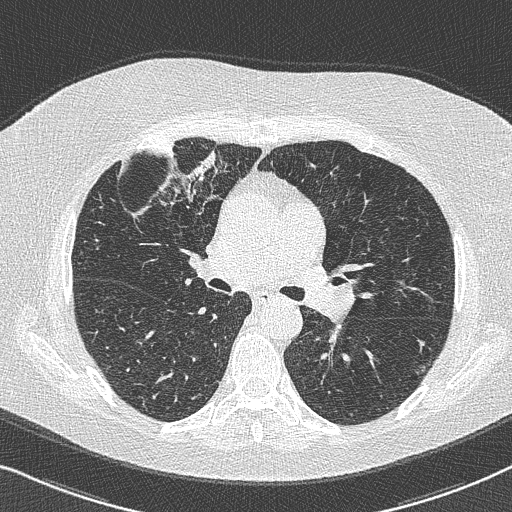
Slice 456/733 of a chest CT, counting up from the lowest; image width 326 mm, slice thickness 0.60 mm. Pulmonary nodule outlined by all four readers, two of them on this slice; box left=414, top=365, right=425, bottom=374 (the union of the readers' outlines on this slice); median longest diameter on this slice 7.2 mm (readers' outlines 6.0–8.3 mm). Ratings, median across the readers with their spread, for the whole nodule: texture 5/5 (solid) from all four readers; median margin 3.5/5 (readers ranged 3/5 to 5/5 (circumscribed)); median sphericity 3/5 (ovoid) (readers ranged 3/5 (ovoid) to 5/5 (round)); calcification absent, all four readers agreeing; internal structure soft tissue, all four readers agreeing; median subtlety 4.5/5 (readers ranged 4–5); median malignancy likelihood 3.5/5 (readers ranged 3–4). Scale key (1–5): texture non-solid→solid, margin indistinct→circumscribed, sphericity linear→round, subtlety extremely subtle→obvious, malignancy likelihood highly unlikely→highly suspicious of cancer. Box edges are in pixels from the top-left corner of the image.
Scan settings: 120 kVp, B50f reconstruction kernel.